Axial slice 196 of 519 of a chest CT (slice 1 is the lowest), reconstructed with the STANDARD kernel at 120 kVp; 1.25 mm slice thickness and 330 mm image width.
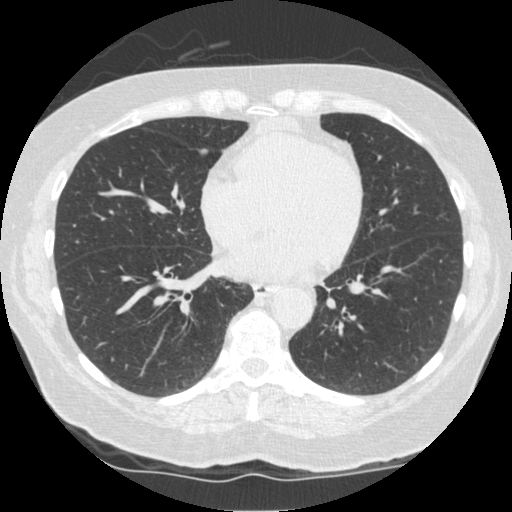
Pulmonary nodule outlined by all four readers; box left=197, top=148, right=209, bottom=155 (the union of the readers' outlines on this slice); longest diameter on this slice 6.9 mm on average over the four outlines (5.5–7.8 mm). Ratings, by the readers' most common answer with dissent counted, for the whole nodule: texture 5/5 (solid), all four readers agreeing; most readers (three of four) put margin at 5/5 (circumscribed), others 4/5 (one); sphericity 3/5 (ovoid) from all four readers; calcification absent from all four readers; internal structure soft tissue from all four readers; subtlety 5/5 by three of four readers; the rest gave 4/5 (one); malignancy likelihood 3/5 by two of four readers; the rest gave 2/5 (one), 4/5 (one). Scale key (1–5): texture non-solid→solid, margin indistinct→circumscribed, sphericity linear→round, subtlety extremely subtle→obvious, malignancy likelihood highly unlikely→highly suspicious of cancer. Box edges are in pixels from the top-left corner of the image.